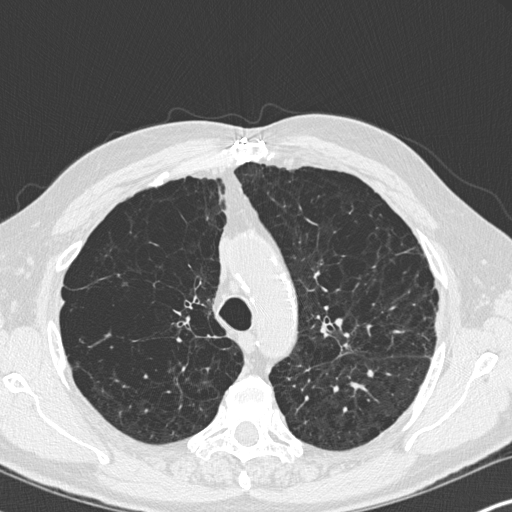
Axial chest CT slice 234 of 347 (counted from the lowest slice); 1.00 mm thick, image width 320 mm. Pulmonary nodule, outlined by all four readers. Box on this slice left=367, top=369, right=375, bottom=379, the union of the readers' outlines on this slice; median longest diameter on this slice 5.4 mm (readers' outlines 5.2–6.8 mm). Ratings, median across the readers with their spread, for the whole nodule: texture 5/5 (solid) from all four readers; margin 5/5 (circumscribed) at the median of four readers, spread 4/5 to 5/5 (circumscribed); sphericity 3.5/5 at the median of four readers, spread 2/5 to 4/5; calcification absent from all four readers; internal structure soft tissue, all four readers agreeing; subtlety 3.5/5 at the median of four readers, spread 3–5; malignancy likelihood 3/5 at the median of four readers, spread 2–3. Scale key (1–5): texture non-solid→solid, margin indistinct→circumscribed, sphericity linear→round, subtlety extremely subtle→obvious, malignancy likelihood highly unlikely→highly suspicious of cancer. Box edges are in pixels from the top-left corner of the image.
Acquired at 120 kVp and reconstructed with the B45f kernel.